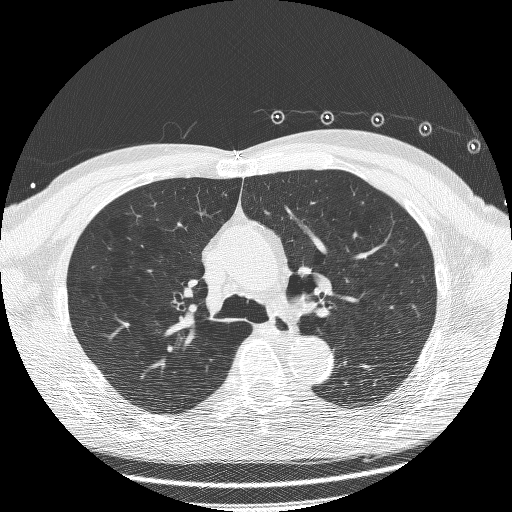
This is axial slice 172 of 260 (slice 1 is the lowest) of a chest CT; the image is 360 mm wide and the slice is 1.25 mm thick. No nodule 3 mm or larger was outlined here by any reader.
Tube voltage 120 kVp; convolution kernel BONE.